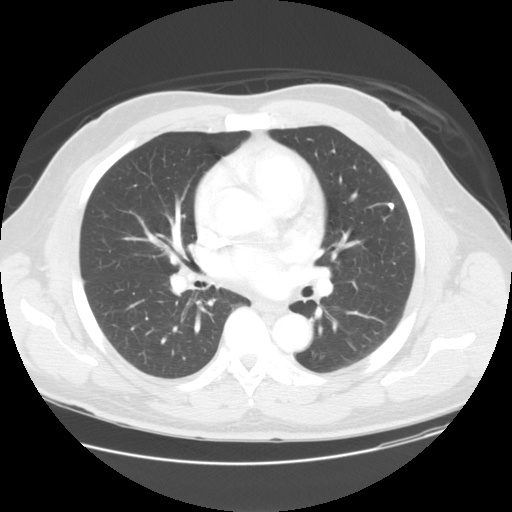
Axial chest CT slice 82 of 144 (counted from the lowest slice); tube voltage 120 kVp, convolution kernel STANDARD; slices 2.50 mm thick, image width 400 mm.
Pulmonary nodule at left=388, top=202, right=394, bottom=209 (box = the union of the readers' outlines on this slice), outlined by all four readers; median longest diameter on this slice 5.4 mm (readers' outlines 4.6–5.9 mm). Median ratings and the readers' spread, for the whole nodule: texture 5/5 (solid) from all four readers; margin 5/5 (circumscribed) from all four readers; sphericity 4/5 at the median of four readers, spread 3/5 (ovoid) to 5/5 (round); calcification: solid calcification (three), absent (one); internal structure soft tissue, all four readers agreeing; subtlety 4/5 at the median of four readers, spread 4–5; malignancy likelihood 1/5 from all four readers. Scale key (1–5): texture non-solid→solid, margin indistinct→circumscribed, sphericity linear→round, subtlety extremely subtle→obvious, malignancy likelihood highly unlikely→highly suspicious of cancer. Box edges are in pixels from the top-left corner of the image.